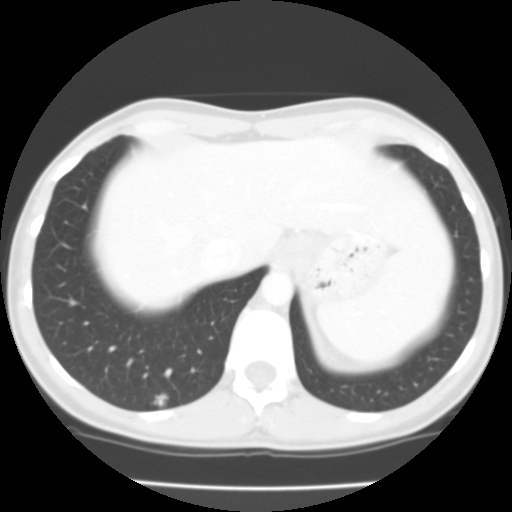
Axial chest CT slice 24 of 111 (counted from the lowest slice); tube voltage 135 kVp, convolution kernel FC01; slices 3.00 mm thick, image width 298 mm.
Pulmonary nodule outlined by all four readers; box left=151, top=392, right=172, bottom=408 (the union of the readers' outlines on this slice); longest diameter on this slice 8.4–12.9 mm across the four outlines. The readers' ratings, as ranges where they differ, for the whole nodule: texture from 3/5 (part-solid) to 5/5 (solid) across the four readers; margin from 1/5 (indistinct) to 3/5 across the four readers; sphericity from 2/5 to 3/5 (ovoid) across the four readers; calcification absent from all four readers; internal structure soft tissue, all four readers agreeing; subtlety rated between 4 and 5 out of 5 by the four readers; malignancy likelihood from 3/5 to 4/5 across the four readers. Scale key (1–5): texture non-solid→solid, margin indistinct→circumscribed, sphericity linear→round, subtlety extremely subtle→obvious, malignancy likelihood highly unlikely→highly suspicious of cancer. Box edges are in pixels from the top-left corner of the image.